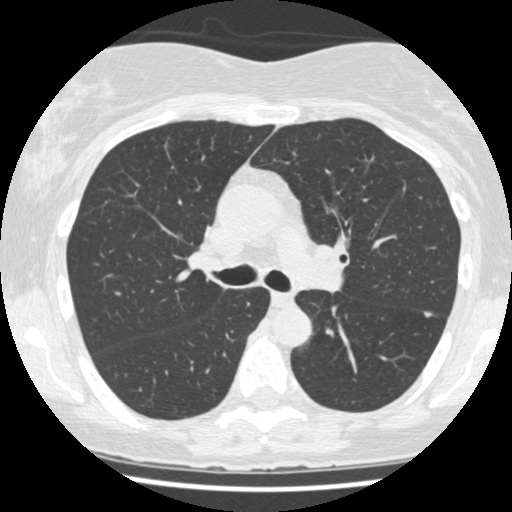
One axial slice (292 of 477, counting up from the lowest) of a chest CT acquired at 120 kVp with the STANDARD kernel; the image is 320 mm wide and the slice is 1.25 mm thick.
Pulmonary nodule, outlined by three of the four readers. Box on this slice left=423, top=311, right=433, bottom=318, the union of the readers' outlines on this slice; longest diameter on this slice 4.0–6.8 mm across the three outlines. The readers' ratings, as ranges where they differ, for the whole nodule: texture 5/5 (solid) from all three readers; margin 5/5 (circumscribed), all three readers agreeing; sphericity from 4/5 to 5/5 (round) across the three readers; calcification absent, all three readers agreeing; internal structure soft tissue from all three readers; subtlety rated between 3 and 5 out of 5 by the three readers; malignancy likelihood 1–3/5 (the readers disagree). Scale key (1–5): texture non-solid→solid, margin indistinct→circumscribed, sphericity linear→round, subtlety extremely subtle→obvious, malignancy likelihood highly unlikely→highly suspicious of cancer. Box edges are in pixels from the top-left corner of the image.